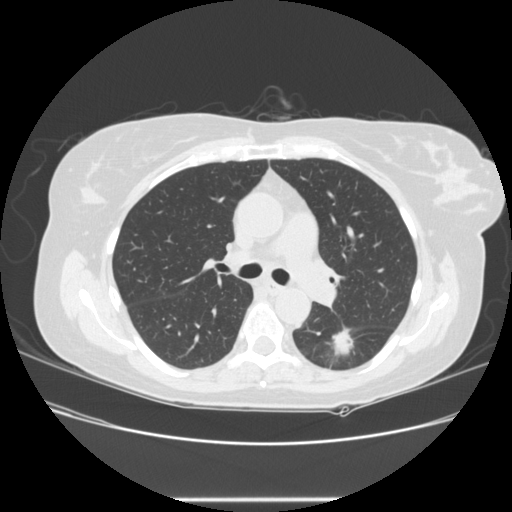
Chest CT, axial plane, 120 kVp, kernel STANDARD. Slice 158/245 from the bottom of the scan; thickness 1.25 mm; image width 374 mm.
Pulmonary nodule, outlined by all four readers. Box on this slice left=322, top=321, right=355, bottom=360, the union of the readers' outlines on this slice; median longest diameter on this slice 22.6 mm (readers' outlines 19.0–29.2 mm). Ratings, median across the readers with their spread, for the whole nodule: texture 5/5 (solid) from all four readers; median margin 3.5/5 (readers ranged 1/5 (indistinct) to 4/5); sphericity 2.5/5 at the median of four readers, spread 2/5 to 4/5; calcification absent from all four readers; internal structure soft tissue, all four readers agreeing; subtlety 5/5 from all four readers; malignancy likelihood 5/5 at the median of four readers, spread 4–5. Scale key (1–5): texture non-solid→solid, margin indistinct→circumscribed, sphericity linear→round, subtlety extremely subtle→obvious, malignancy likelihood highly unlikely→highly suspicious of cancer. Box edges are in pixels from the top-left corner of the image.